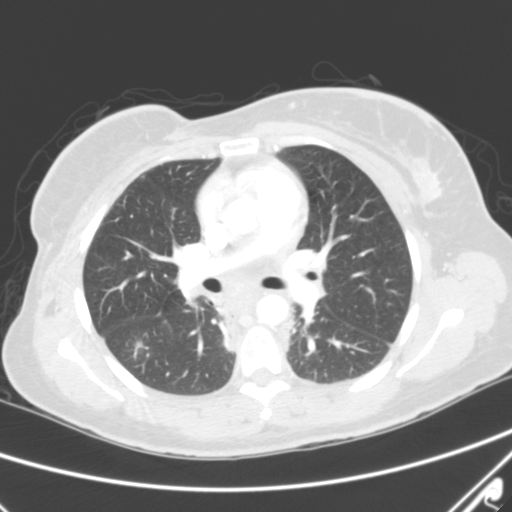
Axial slice 156 of 263 of a chest CT (slice 1 is the lowest), reconstructed with the B kernel at 120 kVp; 2.00 mm slice thickness and 340 mm image width.
Pulmonary nodule, outlined two times (the source holds three more outlines, not used). Box on this slice left=132, top=337, right=144, bottom=348, the union of the readers' outlines on this slice; longest diameter on this slice 7.2 mm on average over the two outlines (5.7–8.6 mm). Ratings, by the readers' most common answer with dissent counted, for the whole nodule: texture split among the readers: 1/5 (non-solid) (one), 3/5 (part-solid) (one); margin split among the readers: 2/5 (one), 3/5 (one); sphericity split among the readers: 3/5 (ovoid) (one), 4/5 (one); calcification absent, both readers agreeing; internal structure soft tissue from both readers; subtlety 3/5, both readers agreeing; malignancy likelihood split among the readers: 2/5 (one), 4/5 (one). Scale key (1–5): texture non-solid→solid, margin indistinct→circumscribed, sphericity linear→round, subtlety extremely subtle→obvious, malignancy likelihood highly unlikely→highly suspicious of cancer. Box edges are in pixels from the top-left corner of the image.